Chest CT, axial plane, 120 kVp, kernel STANDARD. Slice 212/557 from the bottom of the scan; thickness 1.25 mm; image width 360 mm.
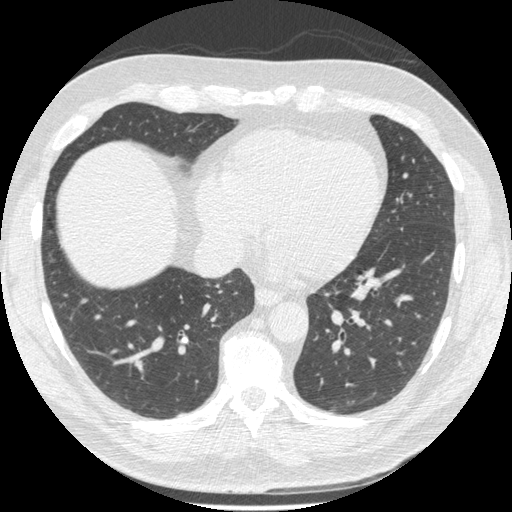
Pulmonary nodule outlined by all four readers; box left=181, top=337, right=188, bottom=345 (the union of the readers' outlines on this slice); longest diameter on this slice 4.7–6.5 mm across the four outlines. The readers' ratings, as ranges where they differ, for the whole nodule: texture 5/5 (solid), all four readers agreeing; margin 5/5 (circumscribed), all four readers agreeing; sphericity from 3/5 (ovoid) to 5/5 (round) across the four readers; calcification: solid calcification (three), absent (one); internal structure soft tissue from all four readers; subtlety rated between 3 and 5 out of 5 by the four readers; malignancy likelihood rated between 1 and 2 out of 5 by the four readers. Scale key (1–5): texture non-solid→solid, margin indistinct→circumscribed, sphericity linear→round, subtlety extremely subtle→obvious, malignancy likelihood highly unlikely→highly suspicious of cancer. Box edges are in pixels from the top-left corner of the image.